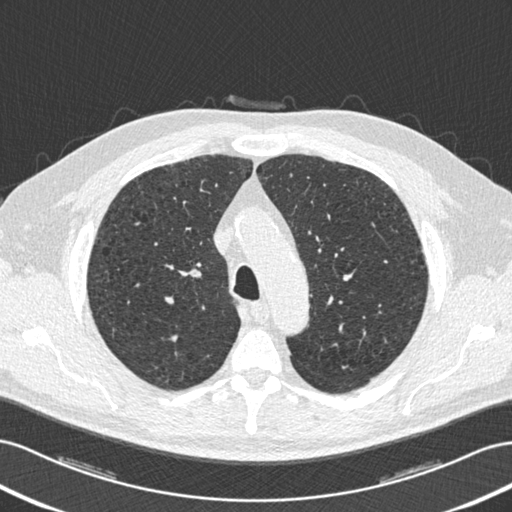
One axial slice (393 of 506, counting up from the lowest) of a chest CT acquired at 120 kVp with the B30f kernel; the image is 358 mm wide and the slice is 0.75 mm thick.
Two pulmonary nodules on this slice, listed from the image's left to its right. (1) Pulmonary nodule outlined by one of the four readers; box left=192, top=269, right=202, bottom=278 (that reader's outline on this slice); longest diameter on this slice 8.4 mm. Ratings by that reader, for the whole nodule: texture 5/5 (solid); margin 4/5; sphericity 2/5; calcification absent; internal structure soft tissue; subtlety 2/5; malignancy likelihood 3/5. (2) Pulmonary nodule outlined by two of the four readers, one of them on this slice; box left=341, top=364, right=349, bottom=369 (the one reader's outline on this slice); longest diameter on this slice 6.0 mm. Ratings across the readers, for the whole nodule: texture 5/5 (solid) from both readers; margin from 4/5 to 5/5 (circumscribed) across the two readers; sphericity from 3/5 (ovoid) to 4/5 across the two readers; calcification absent from both readers; internal structure soft tissue from both readers; subtlety 3–5/5 (the readers disagree); malignancy likelihood 3/5, both readers agreeing. Scale key (1–5): texture non-solid→solid, margin indistinct→circumscribed, sphericity linear→round, subtlety extremely subtle→obvious, malignancy likelihood highly unlikely→highly suspicious of cancer. Box edges are in pixels from the top-left corner of the image.